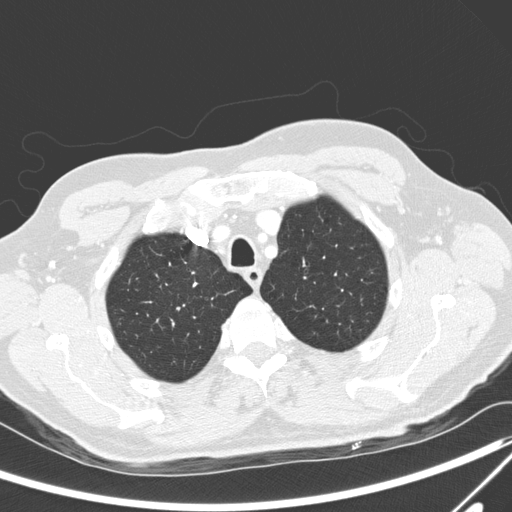
This is axial slice 236 of 300 (slice 1 is the lowest) of a chest CT; the image is 347 mm wide and the slice is 2.00 mm thick. Pulmonary nodule, outlined by one of the four readers. Box on this slice left=176, top=306, right=181, bottom=311, that reader's outline on this slice; longest diameter on this slice 4.3 mm. Ratings by that reader, for the whole nodule: texture 5/5 (solid); margin 4/5; sphericity 5/5 (round); calcification absent; internal structure soft tissue; subtlety 5/5; malignancy likelihood 3/5. Scale key (1–5): texture non-solid→solid, margin indistinct→circumscribed, sphericity linear→round, subtlety extremely subtle→obvious, malignancy likelihood highly unlikely→highly suspicious of cancer. Box edges are in pixels from the top-left corner of the image.
Acquired at 120 kVp and reconstructed with the D kernel.